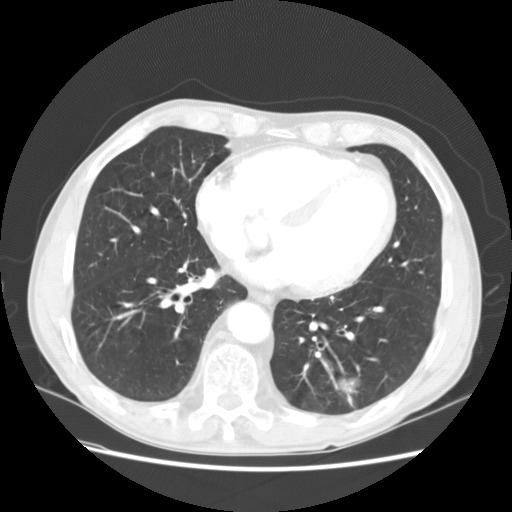
Slice 63/147 of a chest CT, counting up from the lowest; image width 360 mm, slice thickness 2.50 mm. Pulmonary nodule outlined by all four readers; box left=336, top=376, right=360, bottom=404 (the union of the readers' outlines on this slice); longest diameter on this slice 18.2 mm on average over the four outlines (16.2–19.6 mm). The readers' prevailing ratings and who disagreed, for the whole nodule: most readers (three of four) put texture at 5/5 (solid), others 3/5 (part-solid) (one); margin 4/5 by two of four readers; the rest gave 2/5 (one), 5/5 (circumscribed) (one); sphericity 5/5 (round) by two of four readers; the rest gave 3/5 (ovoid) (one), 4/5 (one); calcification absent from all four readers; internal structure soft tissue from all four readers; subtlety 5/5, all four readers agreeing; malignancy likelihood split among the readers: 3/5 (two), 5/5 (two). Scale key (1–5): texture non-solid→solid, margin indistinct→circumscribed, sphericity linear→round, subtlety extremely subtle→obvious, malignancy likelihood highly unlikely→highly suspicious of cancer. Box edges are in pixels from the top-left corner of the image.
Tube voltage 120 kVp; convolution kernel STANDARD.